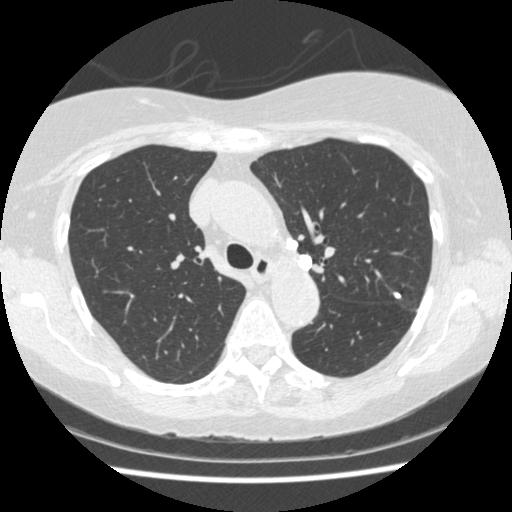
Axial chest CT slice 304 of 458 (counted from the lowest slice); 1.25 mm thick, image width 320 mm. Three pulmonary nodules on this slice, listed from the image's left to its right. (1) Pulmonary nodule, outlined by one of the four readers. Box on this slice left=285, top=237, right=299, bottom=251, that reader's outline on this slice; longest diameter on this slice 9.8 mm. That reader's ratings, for the whole nodule: texture 5/5 (solid); margin 5/5 (circumscribed); sphericity 4/5; calcification solid calcification; internal structure soft tissue; subtlety 4/5; malignancy likelihood 1/5. (2) Pulmonary nodule, outlined by one of the four readers. Box on this slice left=297, top=254, right=313, bottom=271, that reader's outline on this slice; longest diameter on this slice 11.3 mm. Ratings by that reader, for the whole nodule: texture 5/5 (solid); margin 5/5 (circumscribed); sphericity 5/5 (round); calcification solid calcification; internal structure soft tissue; subtlety 4/5; malignancy likelihood 1/5. (3) Pulmonary nodule at left=392, top=292, right=401, bottom=299 (box = the union of the readers' outlines on this slice), outlined by all four readers; longest diameter on this slice 5.9 mm on average over the four outlines (5.4–6.2 mm). Ratings, by the readers' most common answer with dissent counted, for the whole nodule: most readers (three of four) put texture at 5/5 (solid), others 4/5 (one); margin 5/5 (circumscribed) by three of four readers; the rest gave 4/5 (one); sphericity split among the readers: 3/5 (ovoid) (two), 4/5 (two); calcification solid calcification by two of four readers, central calcification (one), absent (one); internal structure soft tissue, all four readers agreeing; subtlety split among the readers: 4/5 (two), 5/5 (two); malignancy likelihood 1/5 by three of four readers; the rest gave 3/5 (one). Scale key (1–5): texture non-solid→solid, margin indistinct→circumscribed, sphericity linear→round, subtlety extremely subtle→obvious, malignancy likelihood highly unlikely→highly suspicious of cancer. Box edges are in pixels from the top-left corner of the image.
Acquired at 120 kVp and reconstructed with the STANDARD kernel.